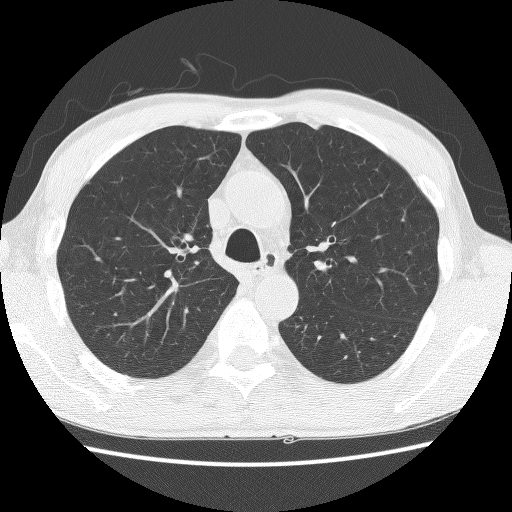
This is axial slice 93 of 136 (slice 1 is the lowest) of a chest CT; the image is 331 mm wide and the slice is 2.50 mm thick. None of the four readers outlined a nodule of 3 mm or more on this slice.
Tube voltage 140 kVp; convolution kernel BONE.